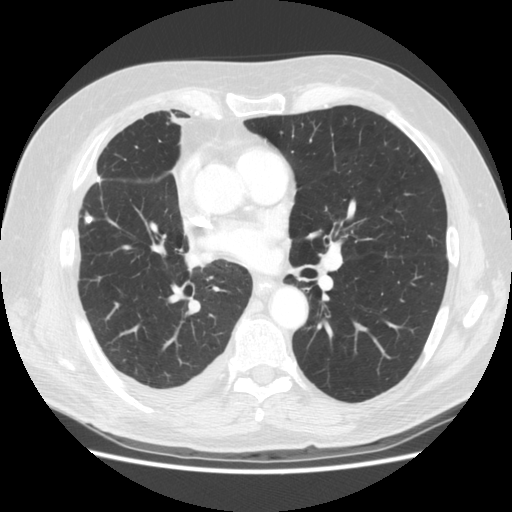
Axial slice 161 of 295 of a chest CT (slice 1 is the lowest), reconstructed with the STANDARD kernel at 120 kVp; 2.50 mm slice thickness and 360 mm image width.
Pulmonary nodule, outlined by all four readers. Box on this slice left=84, top=214, right=94, bottom=224, the union of the readers' outlines on this slice; median longest diameter on this slice 7.3 mm (readers' outlines 6.9–7.5 mm). Median ratings and the readers' spread, for the whole nodule: texture 5/5 (solid) from all four readers; margin 5/5 (circumscribed) at the median of four readers, spread 4/5 to 5/5 (circumscribed); median sphericity 4/5 (readers ranged 3/5 (ovoid) to 5/5 (round)); calcification: solid calcification (three), absent (one); internal structure soft tissue from all four readers; subtlety 5/5 from all four readers; malignancy likelihood 1/5 from all four readers. Scale key (1–5): texture non-solid→solid, margin indistinct→circumscribed, sphericity linear→round, subtlety extremely subtle→obvious, malignancy likelihood highly unlikely→highly suspicious of cancer. Box edges are in pixels from the top-left corner of the image.